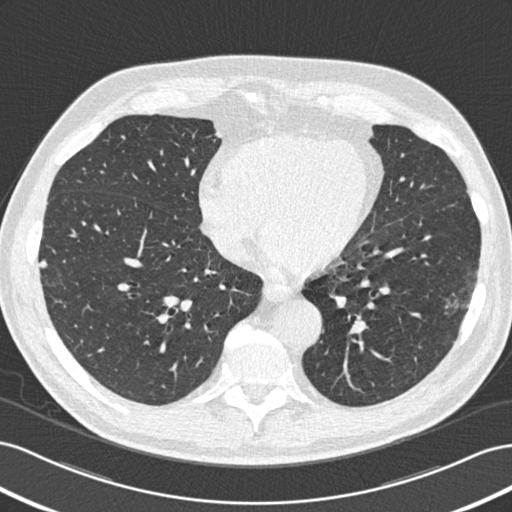
Axial chest CT slice 207 of 506 (counted from the lowest slice); tube voltage 120 kVp, convolution kernel B30f; slices 0.75 mm thick, image width 358 mm.
Pulmonary nodule at left=39, top=260, right=47, bottom=268 (box = the union of the readers' outlines on this slice), outlined by all four readers; longest diameter on this slice 5.0–6.0 mm across the four outlines. The readers' ratings, as ranges where they differ, for the whole nodule: texture 5/5 (solid), all four readers agreeing; margin from 3/5 to 5/5 (circumscribed) across the four readers; sphericity from 3/5 (ovoid) to 5/5 (round) across the four readers; calcification absent from all four readers; internal structure soft tissue from all four readers; subtlety rated between 3 and 5 out of 5 by the four readers; malignancy likelihood rated between 1 and 4 out of 5 by the four readers. Scale key (1–5): texture non-solid→solid, margin indistinct→circumscribed, sphericity linear→round, subtlety extremely subtle→obvious, malignancy likelihood highly unlikely→highly suspicious of cancer. Box edges are in pixels from the top-left corner of the image.